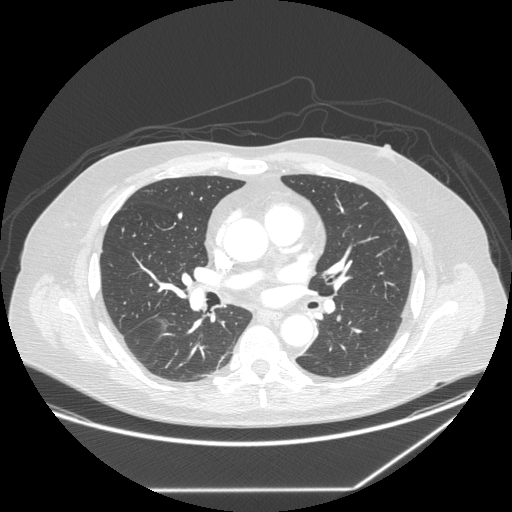
Axial chest CT slice 143 of 258 (counted from the lowest slice); tube voltage 120 kVp, convolution kernel STANDARD; slices 1.25 mm thick, image width 440 mm.
Pulmonary nodule outlined by three of the four readers; box left=336, top=315, right=341, bottom=321 (the union of the readers' outlines on this slice); the three outlines give a longest diameter on this slice between 5.0 and 5.8 mm. The readers' ratings, as ranges where they differ, for the whole nodule: texture 5/5 (solid), all three readers agreeing; margin from 4/5 to 5/5 (circumscribed) across the three readers; sphericity from 3/5 (ovoid) to 4/5 across the three readers; calcification absent from all three readers; internal structure soft tissue from all three readers; subtlety 3–4/5 (the readers disagree); malignancy likelihood 2–3/5 (the readers disagree). Scale key (1–5): texture non-solid→solid, margin indistinct→circumscribed, sphericity linear→round, subtlety extremely subtle→obvious, malignancy likelihood highly unlikely→highly suspicious of cancer. Box edges are in pixels from the top-left corner of the image.